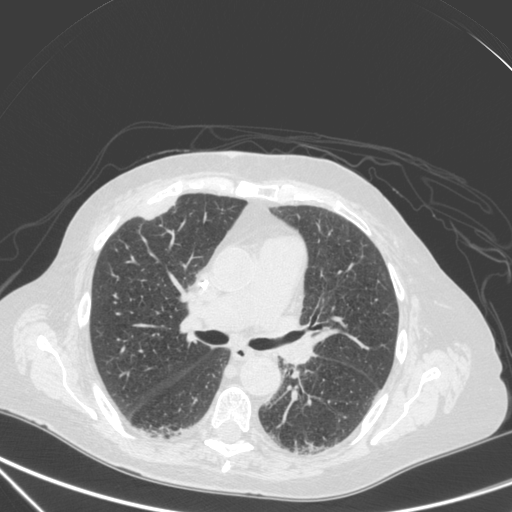
Axial chest CT slice 194 of 350 (counted from the lowest slice); tube voltage 120 kVp, convolution kernel C; slices 1.50 mm thick, image width 371 mm.
Pulmonary nodule, outlined by one of the four readers. Box on this slice left=142, top=199, right=177, bottom=220, that reader's outline on this slice; longest diameter on this slice 28.5 mm. Ratings by that reader, for the whole nodule: texture 5/5 (solid); margin 4/5; sphericity 2/5; calcification absent; internal structure soft tissue; subtlety 5/5; malignancy likelihood 4/5. Scale key (1–5): texture non-solid→solid, margin indistinct→circumscribed, sphericity linear→round, subtlety extremely subtle→obvious, malignancy likelihood highly unlikely→highly suspicious of cancer. Box edges are in pixels from the top-left corner of the image.